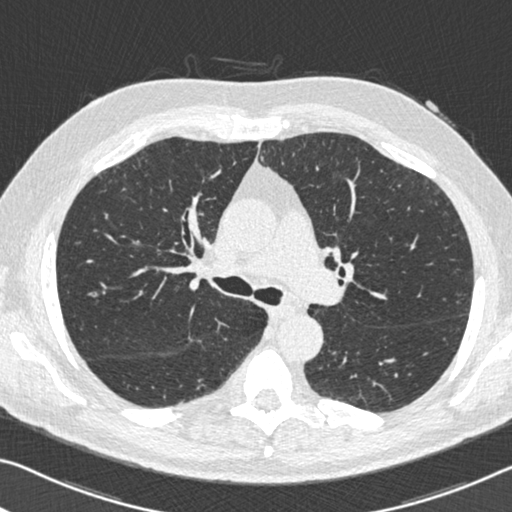
Axial slice 351 of 525 of a chest CT (slice 1 is the lowest), reconstructed with the B30f kernel at 120 kVp; 0.75 mm slice thickness and 338 mm image width.
The readers outlined no nodule of 3 mm or more on this slice.